Chest CT, axial plane, 120 kVp, kernel STANDARD. Slice 44/421 from the bottom of the scan; thickness 1.25 mm; image width 360 mm.
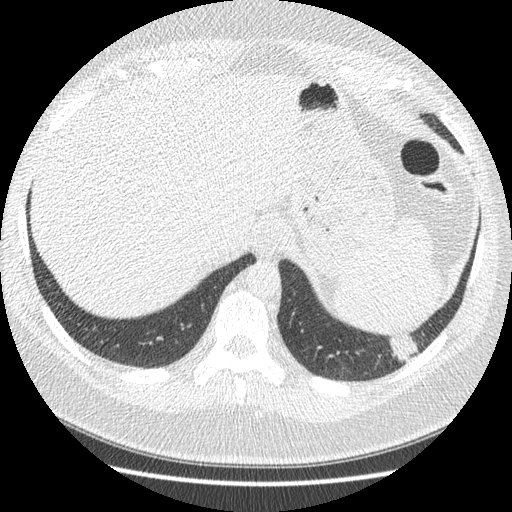
Pulmonary nodule at left=388, top=333, right=418, bottom=363 (box = the union of the readers' outlines on this slice), outlined four times (the source holds four more outlines, not used); median longest diameter on this slice 21.9 mm (readers' outlines 21.1–23.0 mm). Ratings, median across the readers with their spread, for the whole nodule: median texture 5/5 (solid) (readers ranged 4/5 to 5/5 (solid)); margin 4/5 at the median of four readers, spread 3/5 to 4/5; sphericity 2.5/5 at the median of four readers, spread 2/5 to 4/5; calcification absent, all four readers agreeing; internal structure soft tissue from all four readers; subtlety 5/5 at the median of four readers, spread 4–5; malignancy likelihood 3.5/5 at the median of four readers, spread 2–5. Scale key (1–5): texture non-solid→solid, margin indistinct→circumscribed, sphericity linear→round, subtlety extremely subtle→obvious, malignancy likelihood highly unlikely→highly suspicious of cancer. Box edges are in pixels from the top-left corner of the image.